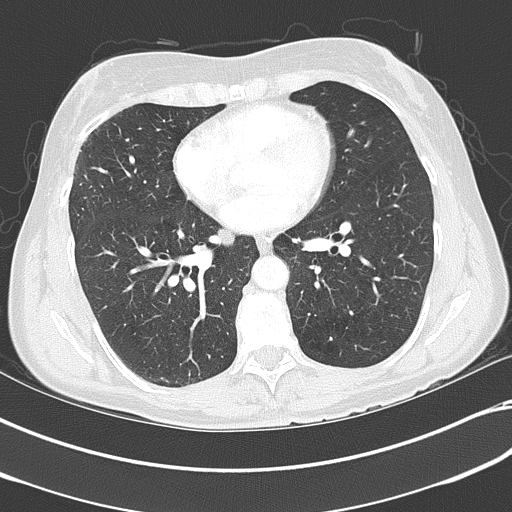
This is axial slice 175 of 351 (slice 1 is the lowest) of a chest CT; the image is 329 mm wide and the slice is 2.00 mm thick. Pulmonary nodule at left=359, top=121, right=366, bottom=125 (box = the one reader's outline on this slice), outlined by all four readers, one of them on this slice; longest diameter on this slice 4.7 mm. Ratings, median across the readers with their spread, for the whole nodule: median texture 5/5 (solid) (readers ranged 4/5 to 5/5 (solid)); margin 4/5 at the median of four readers, spread 3/5 to 4/5; sphericity 2.5/5 at the median of four readers, spread 2/5 to 4/5; calcification absent from all four readers; internal structure soft tissue, all four readers agreeing; median subtlety 3.5/5 (readers ranged 3–4); median malignancy likelihood 2/5 (readers ranged 1–4). Scale key (1–5): texture non-solid→solid, margin indistinct→circumscribed, sphericity linear→round, subtlety extremely subtle→obvious, malignancy likelihood highly unlikely→highly suspicious of cancer. Box edges are in pixels from the top-left corner of the image.
Acquired at 120 kVp and reconstructed with the B70f kernel.